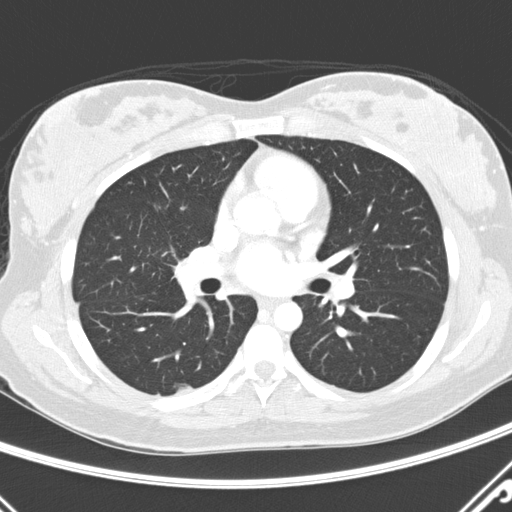
One axial slice (164 of 290, counting up from the lowest) of a chest CT acquired at 120 kVp with the D kernel; the image is 332 mm wide and the slice is 2.00 mm thick.
Pulmonary nodule, outlined by one of the four readers. Box on this slice left=176, top=385, right=193, bottom=393, that reader's outline on this slice; longest diameter on this slice 11.5 mm. That reader's ratings, for the whole nodule: texture 4/5; margin 4/5; sphericity 3/5 (ovoid); calcification absent; internal structure soft tissue; subtlety 5/5; malignancy likelihood 3/5. Scale key (1–5): texture non-solid→solid, margin indistinct→circumscribed, sphericity linear→round, subtlety extremely subtle→obvious, malignancy likelihood highly unlikely→highly suspicious of cancer. Box edges are in pixels from the top-left corner of the image.